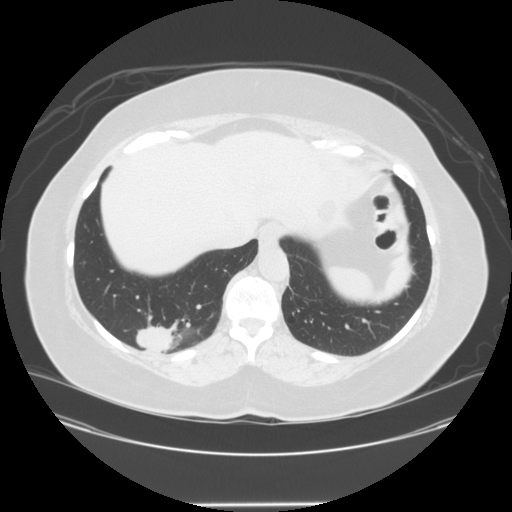
Chest CT, axial plane, 120 kVp, kernel STANDARD. Slice 52/150 from the bottom of the scan; thickness 2.50 mm; image width 420 mm.
Pulmonary nodule, outlined by three of the four readers. Box on this slice left=136, top=320, right=172, bottom=351, the union of the readers' outlines on this slice; longest diameter on this slice 26.7–29.1 mm across the three outlines. Ratings across the readers, for the whole nodule: texture 5/5 (solid) from all three readers; margin from 2/5 to 4/5 across the three readers; sphericity from 3/5 (ovoid) to 5/5 (round) across the three readers; calcification absent from all three readers; internal structure soft tissue from all three readers; subtlety 5/5 from all three readers; malignancy likelihood 5/5, all three readers agreeing. Scale key (1–5): texture non-solid→solid, margin indistinct→circumscribed, sphericity linear→round, subtlety extremely subtle→obvious, malignancy likelihood highly unlikely→highly suspicious of cancer. Box edges are in pixels from the top-left corner of the image.